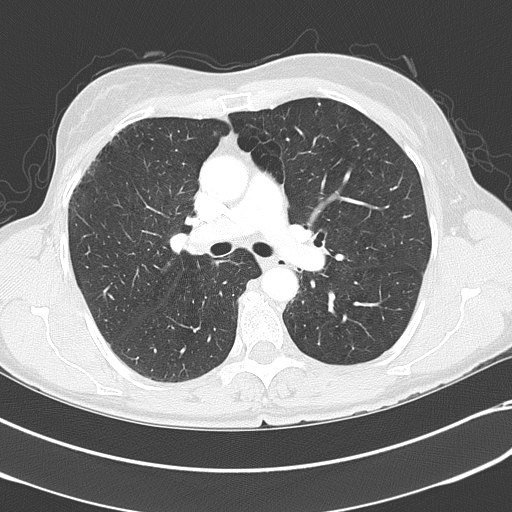
Chest CT, axial plane, 120 kVp, kernel B70f. Slice 232/351 from the bottom of the scan; thickness 2.00 mm; image width 329 mm.
None of the four readers outlined a nodule of 3 mm or more on this slice.